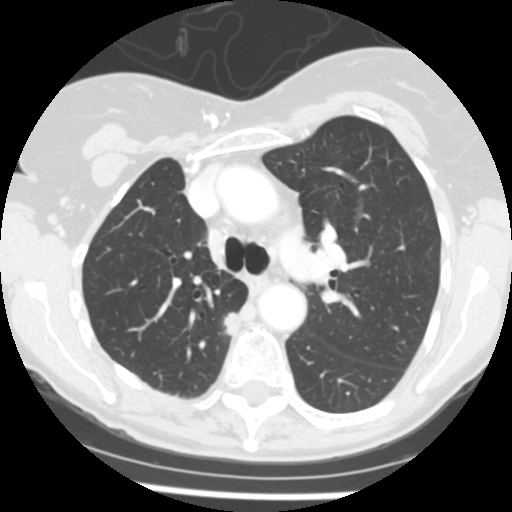
Chest CT, axial plane, 120 kVp, kernel STANDARD. Slice 165/245 from the bottom of the scan; thickness 2.50 mm; image width 280 mm.
Pulmonary nodule at left=223, top=311, right=239, bottom=336 (box = the union of the readers' outlines on this slice), outlined by all four readers; the four outlines give a longest diameter on this slice between 12.5 and 14.1 mm. Ratings across the readers, for the whole nodule: texture 5/5 (solid), all four readers agreeing; margin from 3/5 to 5/5 (circumscribed) across the four readers; sphericity from 2/5 to 5/5 (round) across the four readers; calcification absent, all four readers agreeing; internal structure soft tissue from all four readers; subtlety rated between 4 and 5 out of 5 by the four readers; malignancy likelihood 3–5/5 (the readers disagree). Scale key (1–5): texture non-solid→solid, margin indistinct→circumscribed, sphericity linear→round, subtlety extremely subtle→obvious, malignancy likelihood highly unlikely→highly suspicious of cancer. Box edges are in pixels from the top-left corner of the image.